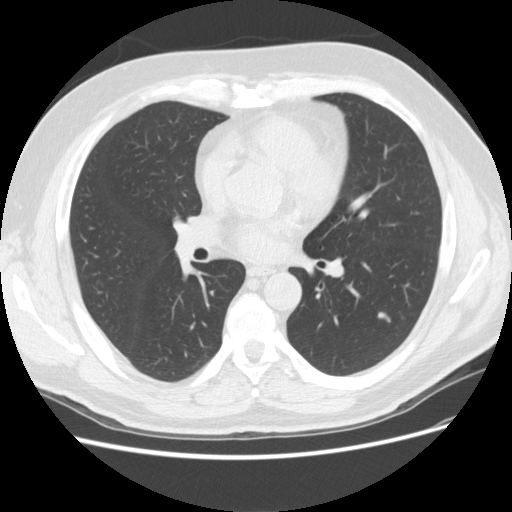
Axial slice 81 of 158 of a chest CT (slice 1 is the lowest), reconstructed with the STANDARD kernel at 120 kVp; 2.50 mm slice thickness and 370 mm image width.
Pulmonary nodule at left=378, top=313, right=390, bottom=321 (box = that reader's outline on this slice), outlined by one of the four readers; longest diameter on this slice 10.0 mm. That reader's ratings, for the whole nodule: texture 5/5 (solid); margin 5/5 (circumscribed); sphericity 5/5 (round); calcification absent; internal structure soft tissue; subtlety 2/5; malignancy likelihood 3/5. Scale key (1–5): texture non-solid→solid, margin indistinct→circumscribed, sphericity linear→round, subtlety extremely subtle→obvious, malignancy likelihood highly unlikely→highly suspicious of cancer. Box edges are in pixels from the top-left corner of the image.